Axial chest CT slice 231 of 509 (counted from the lowest slice); tube voltage 120 kVp, convolution kernel STANDARD; slices 1.25 mm thick, image width 360 mm.
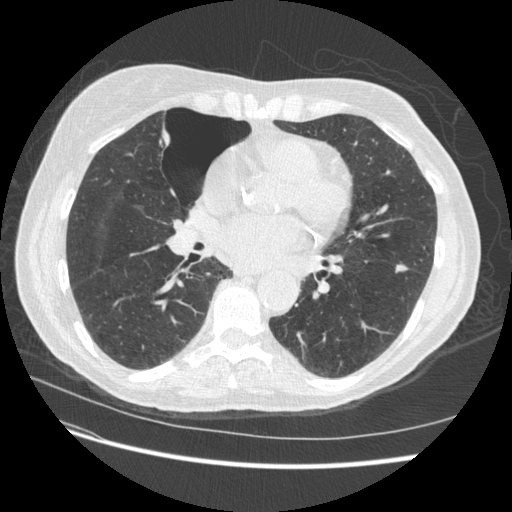
Pulmonary nodule, outlined by three of the four readers. Box on this slice left=395, top=264, right=409, bottom=274, the union of the readers' outlines on this slice; longest diameter on this slice 9.8 mm on average over the three outlines (8.2–10.7 mm). Ratings, by the readers' most common answer with dissent counted, for the whole nodule: texture 5/5 (solid) by two of three readers; the rest gave 4/5 (one); margin split among the readers: 3/5 (one), 4/5 (one), 5/5 (circumscribed) (one); sphericity split among the readers: 2/5 (one), 3/5 (ovoid) (one), 4/5 (one); calcification absent from all three readers; internal structure soft tissue from all three readers; subtlety 4/5, all three readers agreeing; malignancy likelihood split among the readers: 2/5 (one), 3/5 (one), 4/5 (one). Scale key (1–5): texture non-solid→solid, margin indistinct→circumscribed, sphericity linear→round, subtlety extremely subtle→obvious, malignancy likelihood highly unlikely→highly suspicious of cancer. Box edges are in pixels from the top-left corner of the image.